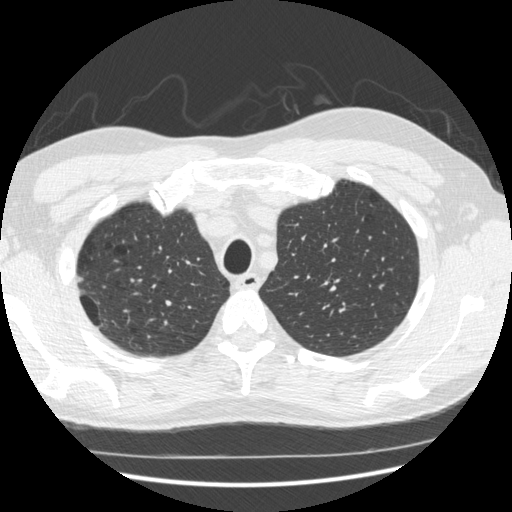
Axial chest CT slice 414 of 509 (counted from the lowest slice); 1.25 mm thick, image width 360 mm. Pulmonary nodule, outlined by one of the four readers. Box on this slice left=76, top=275, right=83, bottom=282, that reader's outline on this slice; longest diameter on this slice 7.0 mm. Ratings by that reader, for the whole nodule: texture 5/5 (solid); margin 4/5; sphericity 3/5 (ovoid); calcification absent; internal structure soft tissue; subtlety 3/5; malignancy likelihood 2/5. Scale key (1–5): texture non-solid→solid, margin indistinct→circumscribed, sphericity linear→round, subtlety extremely subtle→obvious, malignancy likelihood highly unlikely→highly suspicious of cancer. Box edges are in pixels from the top-left corner of the image.
Acquired at 120 kVp and reconstructed with the STANDARD kernel.